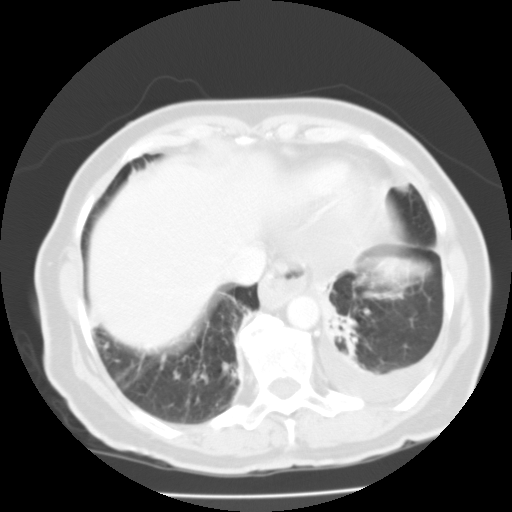
Axial chest CT slice 47 of 119 (counted from the lowest slice); 3.00 mm thick, image width 328 mm. Pulmonary nodule at left=395, top=183, right=409, bottom=196 (box = that reader's outline on this slice), outlined by one of the four readers; longest diameter on this slice 10.0 mm. Ratings by that reader, for the whole nodule: texture 5/5 (solid); margin 4/5; sphericity 4/5; calcification absent; internal structure soft tissue; subtlety 4/5; malignancy likelihood 4/5. Scale key (1–5): texture non-solid→solid, margin indistinct→circumscribed, sphericity linear→round, subtlety extremely subtle→obvious, malignancy likelihood highly unlikely→highly suspicious of cancer. Box edges are in pixels from the top-left corner of the image.
Scan settings: 135 kVp, FC01 reconstruction kernel.